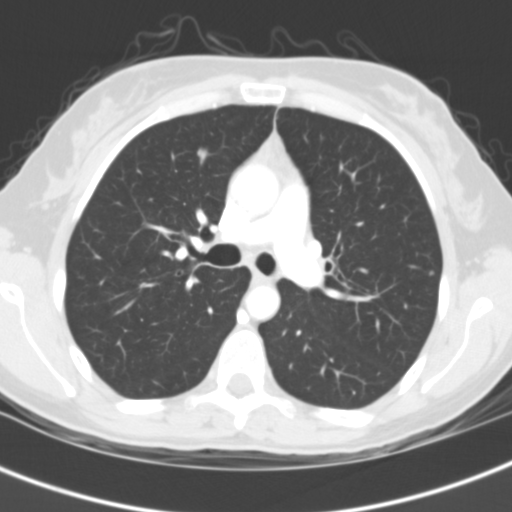
Axial slice 83 of 122 of a chest CT (slice 1 is the lowest), reconstructed with the B31f kernel at 120 kVp; 3.00 mm slice thickness and 290 mm image width.
Pulmonary nodule at left=429, top=270, right=435, bottom=276 (box = the union of the readers' outlines on this slice), outlined by two of the four readers; longest diameter on this slice 3.3 mm across the two outlines. Ratings across the readers, for the whole nodule: texture 5/5 (solid), both readers agreeing; margin 5/5 (circumscribed), both readers agreeing; sphericity from 4/5 to 5/5 (round) across the two readers; calcification absent, both readers agreeing; internal structure soft tissue from both readers; subtlety rated between 3 and 5 out of 5 by the two readers; malignancy likelihood from 2/5 to 3/5 across the two readers. Scale key (1–5): texture non-solid→solid, margin indistinct→circumscribed, sphericity linear→round, subtlety extremely subtle→obvious, malignancy likelihood highly unlikely→highly suspicious of cancer. Box edges are in pixels from the top-left corner of the image.